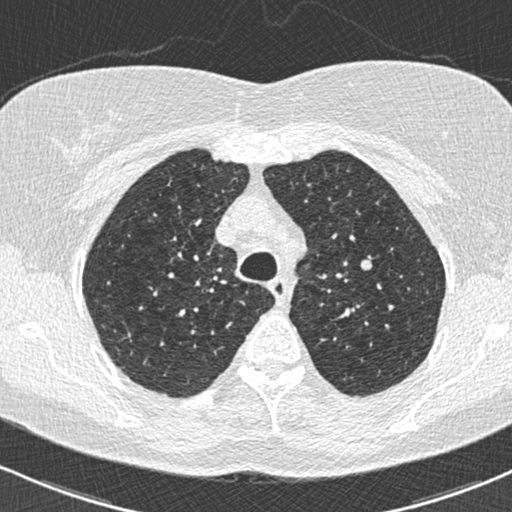
This is axial slice 526 of 672 (slice 1 is the lowest) of a chest CT; the image is 311 mm wide and the slice is 0.60 mm thick. Pulmonary nodule outlined by all four readers; box left=360, top=259, right=372, bottom=271 (the union of the readers' outlines on this slice); longest diameter on this slice 7.4–7.9 mm across the four outlines. The readers' ratings, as ranges where they differ, for the whole nodule: texture 5/5 (solid) from all four readers; margin from 4/5 to 5/5 (circumscribed) across the four readers; sphericity from 3/5 (ovoid) to 5/5 (round) across the four readers; calcification absent, all four readers agreeing; internal structure soft tissue, all four readers agreeing; subtlety from 1/5 to 5/5 across the four readers; malignancy likelihood from 2/5 to 3/5 across the four readers. Scale key (1–5): texture non-solid→solid, margin indistinct→circumscribed, sphericity linear→round, subtlety extremely subtle→obvious, malignancy likelihood highly unlikely→highly suspicious of cancer. Box edges are in pixels from the top-left corner of the image.
Acquired at 120 kVp and reconstructed with the B30f kernel.